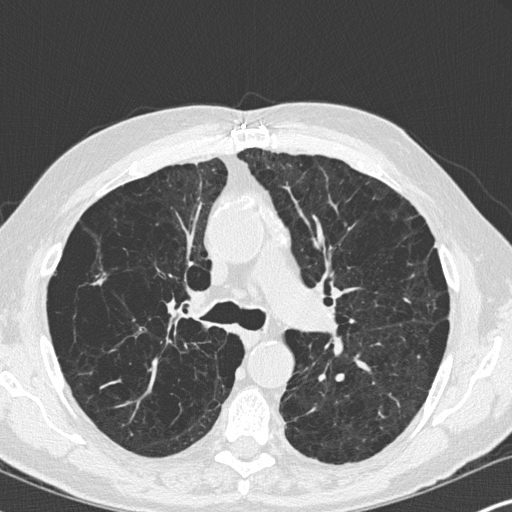
One axial slice (206 of 347, counting up from the lowest) of a chest CT acquired at 120 kVp with the B45f kernel; the image is 320 mm wide and the slice is 1.00 mm thick.
Pulmonary nodule, outlined by two of the four readers. Box on this slice left=92, top=278, right=106, bottom=285, the union of the readers' outlines on this slice; longest diameter on this slice 7.8 mm on average over the two outlines (5.9–9.8 mm). The readers' prevailing ratings and who disagreed, for the whole nodule: texture 5/5 (solid) from both readers; margin split among the readers: 3/5 (one), 5/5 (circumscribed) (one); sphericity 2/5 from both readers; calcification absent, both readers agreeing; internal structure soft tissue from both readers; subtlety 3/5, both readers agreeing; malignancy likelihood split among the readers: 2/5 (one), 3/5 (one). Scale key (1–5): texture non-solid→solid, margin indistinct→circumscribed, sphericity linear→round, subtlety extremely subtle→obvious, malignancy likelihood highly unlikely→highly suspicious of cancer. Box edges are in pixels from the top-left corner of the image.